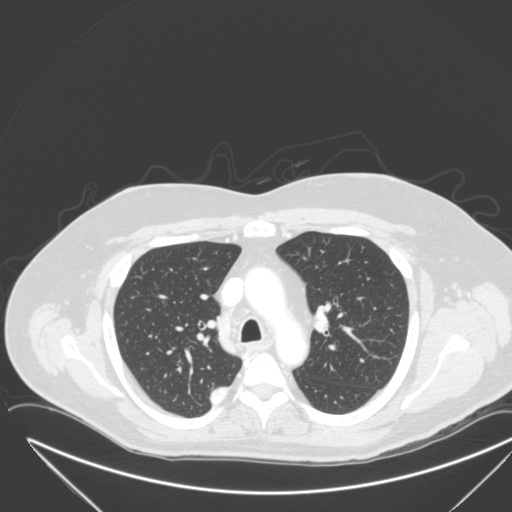
Axial chest CT slice 221 of 315 (counted from the lowest slice); tube voltage 120 kVp, convolution kernel B; slices 2.00 mm thick, image width 425 mm.
Pulmonary nodule at left=211, top=387, right=227, bottom=406 (box = that reader's outline on this slice), outlined by one of the four readers; longest diameter on this slice 18.7 mm. That reader's ratings, for the whole nodule: texture 5/5 (solid); margin 4/5; sphericity 2/5; calcification absent; internal structure soft tissue; subtlety 5/5; malignancy likelihood 4/5. Scale key (1–5): texture non-solid→solid, margin indistinct→circumscribed, sphericity linear→round, subtlety extremely subtle→obvious, malignancy likelihood highly unlikely→highly suspicious of cancer. Box edges are in pixels from the top-left corner of the image.